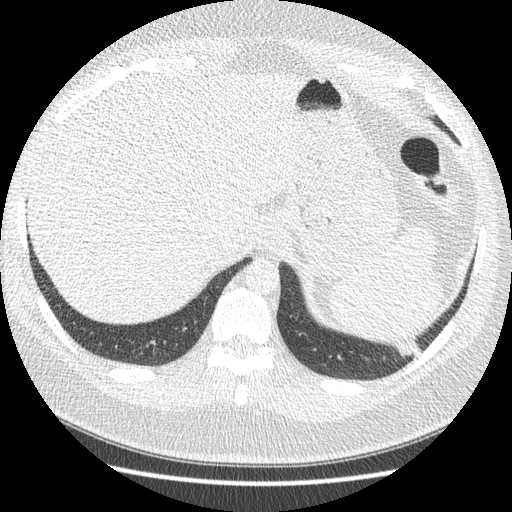
Axial chest CT slice 37 of 421 (counted from the lowest slice); tube voltage 120 kVp, convolution kernel STANDARD; slices 1.25 mm thick, image width 360 mm.
Pulmonary nodule outlined four times (the source holds four more outlines, not used); box left=392, top=338, right=423, bottom=361 (the union of the readers' outlines on this slice); longest diameter on this slice 19.7 mm on average over the four outlines (16.2–22.3 mm). The readers' prevailing ratings and who disagreed, for the whole nodule: texture 5/5 (solid) by three of four readers; the rest gave 4/5 (one); most readers (three of four) put margin at 4/5, others 3/5 (one); sphericity 2/5 by two of four readers; the rest gave 3/5 (ovoid) (one), 4/5 (one); calcification absent, all four readers agreeing; internal structure soft tissue, all four readers agreeing; most readers (three of four) put subtlety at 5/5, others 4/5 (one); malignancy likelihood split among the readers: 2/5 (one), 3/5 (one), 4/5 (one), 5/5 (one). Scale key (1–5): texture non-solid→solid, margin indistinct→circumscribed, sphericity linear→round, subtlety extremely subtle→obvious, malignancy likelihood highly unlikely→highly suspicious of cancer. Box edges are in pixels from the top-left corner of the image.